Chest CT, axial plane, 120 kVp, kernel STANDARD. Slice 337/487 from the bottom of the scan; thickness 1.25 mm; image width 300 mm.
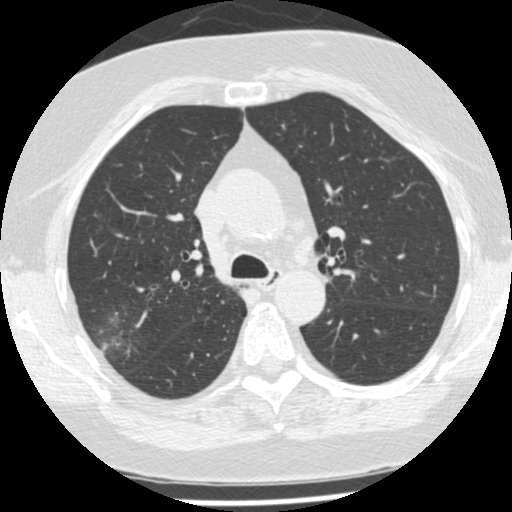
Pulmonary nodule, outlined by two of the four readers, one of them on this slice. Box on this slice left=99, top=334, right=122, bottom=354, the one reader's outline on this slice; longest diameter on this slice 14.9 mm. Median ratings and the readers' spread, for the whole nodule: texture 3/5 (part-solid), both readers agreeing; margin 1.5/5 at the median of two readers, spread 1/5 (indistinct) to 2/5; sphericity 4/5 from both readers; calcification absent, both readers agreeing; internal structure soft tissue from both readers; subtlety 4/5, both readers agreeing; malignancy likelihood 3.5/5 at the median of two readers, spread 3–4. Scale key (1–5): texture non-solid→solid, margin indistinct→circumscribed, sphericity linear→round, subtlety extremely subtle→obvious, malignancy likelihood highly unlikely→highly suspicious of cancer. Box edges are in pixels from the top-left corner of the image.